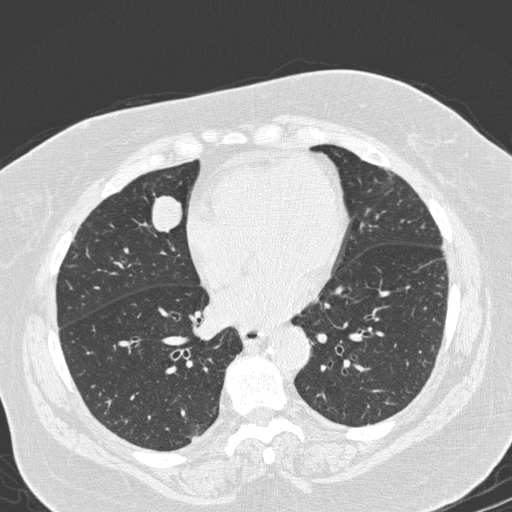
Chest CT, axial plane, 120 kVp, kernel D. Slice 89/280 from the bottom of the scan; thickness 1.00 mm; image width 341 mm.
Pulmonary nodule at left=150, top=194, right=184, bottom=233 (box = the union of the readers' outlines on this slice), outlined by all four readers; median longest diameter on this slice 24.8 mm (readers' outlines 23.8–27.4 mm). Ratings, median across the readers with their spread, for the whole nodule: texture 5/5 (solid) from all four readers; margin 4.5/5 at the median of four readers, spread 4/5 to 5/5 (circumscribed); sphericity 4.5/5 at the median of four readers, spread 3/5 (ovoid) to 5/5 (round); calcification absent from all four readers; internal structure soft tissue, all four readers agreeing; subtlety 5/5, all four readers agreeing; median malignancy likelihood 4.5/5 (readers ranged 2–5). Scale key (1–5): texture non-solid→solid, margin indistinct→circumscribed, sphericity linear→round, subtlety extremely subtle→obvious, malignancy likelihood highly unlikely→highly suspicious of cancer. Box edges are in pixels from the top-left corner of the image.